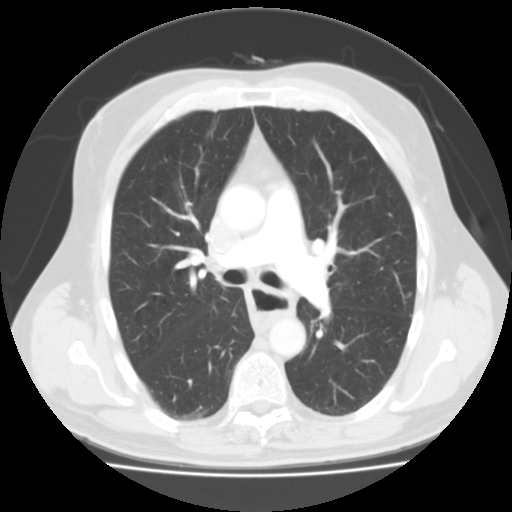
Axial slice 64 of 103 of a chest CT (slice 1 is the lowest), reconstructed with the FC01 kernel at 135 kVp; 3.00 mm slice thickness and 378 mm image width.
Pulmonary nodule at left=407, top=291, right=412, bottom=297 (box = that reader's outline on this slice), outlined by one of the four readers; longest diameter on this slice 5.8 mm. Ratings by that reader, for the whole nodule: texture 4/5; margin 3/5; sphericity 4/5; calcification absent; internal structure soft tissue; subtlety 4/5; malignancy likelihood 3/5. Scale key (1–5): texture non-solid→solid, margin indistinct→circumscribed, sphericity linear→round, subtlety extremely subtle→obvious, malignancy likelihood highly unlikely→highly suspicious of cancer. Box edges are in pixels from the top-left corner of the image.